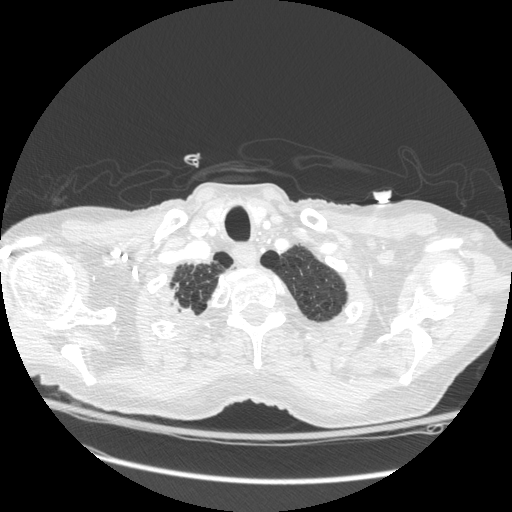
One axial slice (251 of 272, counting up from the lowest) of a chest CT acquired at 120 kVp with the STANDARD kernel; the image is 380 mm wide and the slice is 1.25 mm thick.
Pulmonary nodule at left=171, top=286, right=194, bottom=316 (box = the one reader's outline on this slice), outlined by all four readers, one of them on this slice; longest diameter on this slice 26.1 mm. The readers' prevailing ratings and who disagreed, for the whole nodule: texture 5/5 (solid) from all four readers; most readers (three of four) put margin at 3/5, others 5/5 (circumscribed) (one); most readers (three of four) put sphericity at 3/5 (ovoid), others 4/5 (one); calcification absent from all four readers; internal structure soft tissue from all four readers; subtlety 5/5, all four readers agreeing; most readers (three of four) put malignancy likelihood at 5/5, others 4/5 (one). Scale key (1–5): texture non-solid→solid, margin indistinct→circumscribed, sphericity linear→round, subtlety extremely subtle→obvious, malignancy likelihood highly unlikely→highly suspicious of cancer. Box edges are in pixels from the top-left corner of the image.